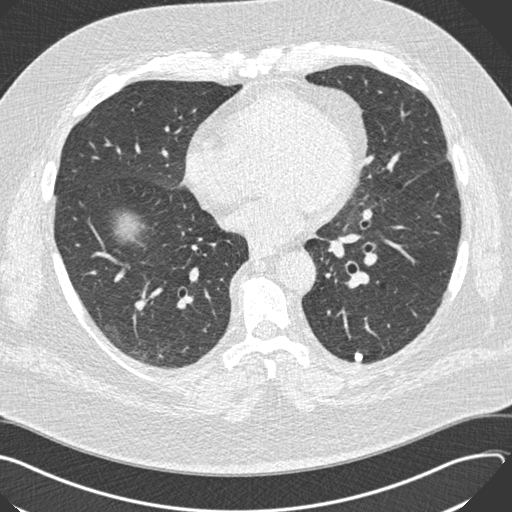
Axial chest CT slice 83 of 187 (counted from the lowest slice); tube voltage 120 kVp, convolution kernel B30f; slices 2.00 mm thick, image width 380 mm.
Pulmonary nodule at left=354, top=352, right=363, bottom=362 (box = the union of the readers' outlines on this slice), outlined by all four readers; longest diameter on this slice 7.6 mm on average over the four outlines (6.8–8.5 mm). The readers' prevailing ratings and who disagreed, for the whole nodule: texture 5/5 (solid), all four readers agreeing; most readers (three of four) put margin at 5/5 (circumscribed), others 4/5 (one); most readers (three of four) put sphericity at 5/5 (round), others 3/5 (ovoid) (one); calcification solid calcification by three of four readers, absent (one); internal structure soft tissue from all four readers; most readers (three of four) put subtlety at 5/5, others 4/5 (one); malignancy likelihood 1/5 by three of four readers; the rest gave 5/5 (one). Scale key (1–5): texture non-solid→solid, margin indistinct→circumscribed, sphericity linear→round, subtlety extremely subtle→obvious, malignancy likelihood highly unlikely→highly suspicious of cancer. Box edges are in pixels from the top-left corner of the image.